Chest CT, axial plane, 120 kVp, kernel STANDARD. Slice 151/292 from the bottom of the scan; thickness 2.50 mm; image width 330 mm.
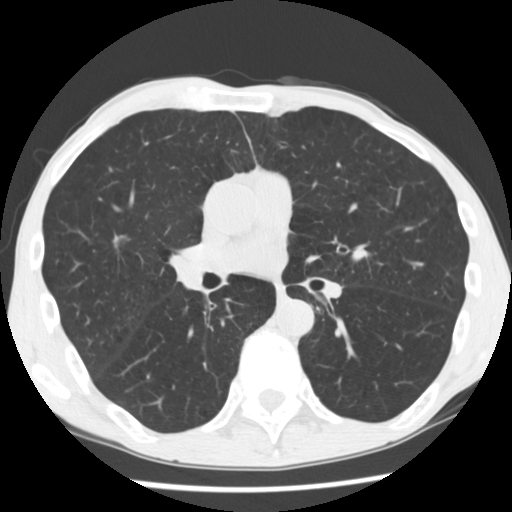
Pulmonary nodule outlined three times (the source holds two more outlines, not used), one of them on this slice; box left=113, top=234, right=130, bottom=253 (the one reader's outline on this slice); longest diameter on this slice 13.0 mm. Ratings, by the readers' most common answer with dissent counted, for the whole nodule: texture 5/5 (solid), all three readers agreeing; margin split among the readers: 2/5 (one), 3/5 (one), 4/5 (one); sphericity split among the readers: 2/5 (one), 3/5 (ovoid) (one), 4/5 (one); calcification absent from all three readers; internal structure soft tissue, all three readers agreeing; subtlety 4/5 by two of three readers; the rest gave 5/5 (one); malignancy likelihood 5/5 by two of three readers; the rest gave 3/5 (one). Scale key (1–5): texture non-solid→solid, margin indistinct→circumscribed, sphericity linear→round, subtlety extremely subtle→obvious, malignancy likelihood highly unlikely→highly suspicious of cancer. Box edges are in pixels from the top-left corner of the image.